One axial slice (108 of 128, counting up from the lowest) of a chest CT acquired at 120 kVp with the STANDARD kernel; the image is 380 mm wide and the slice is 2.50 mm thick.
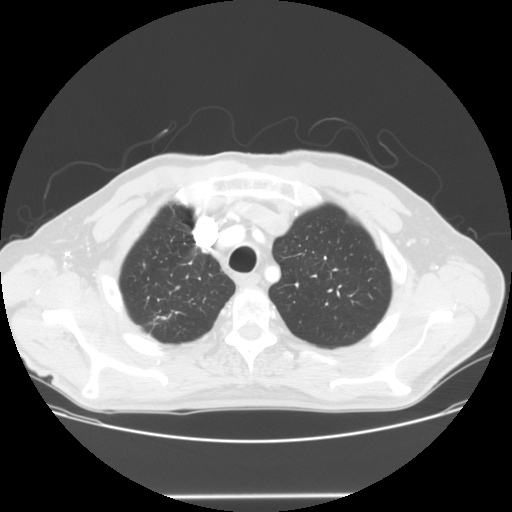
Pulmonary nodule outlined by all four readers, two of them on this slice; box left=156, top=315, right=168, bottom=321 (the union of the readers' outlines on this slice); longest diameter on this slice 7.7 mm on average over the two outlines (6.1–9.2 mm). Ratings, by the readers' most common answer with dissent counted, for the whole nodule: texture 5/5 (solid) by three of four readers; the rest gave 4/5 (one); margin split among the readers: 3/5 (two), 4/5 (two); sphericity 3/5 (ovoid) by two of four readers; the rest gave 2/5 (one), 5/5 (round) (one); calcification absent by three of four readers, central calcification (one); internal structure soft tissue, all four readers agreeing; subtlety split among the readers: 4/5 (two), 5/5 (two); malignancy likelihood 4/5 by two of four readers; the rest gave 2/5 (one), 5/5 (one). Scale key (1–5): texture non-solid→solid, margin indistinct→circumscribed, sphericity linear→round, subtlety extremely subtle→obvious, malignancy likelihood highly unlikely→highly suspicious of cancer. Box edges are in pixels from the top-left corner of the image.